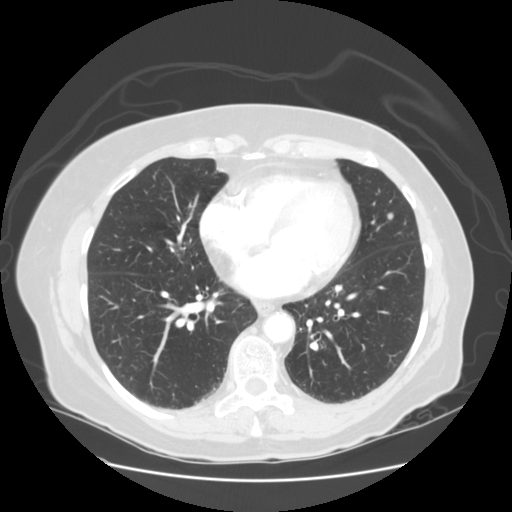
One axial slice (54 of 128, counting up from the lowest) of a chest CT acquired at 120 kVp with the STANDARD kernel; the image is 380 mm wide and the slice is 2.50 mm thick.
Pulmonary nodule outlined by all four readers; box left=386, top=212, right=394, bottom=220 (the union of the readers' outlines on this slice); longest diameter on this slice 6.0–7.0 mm across the four outlines. Ratings across the readers, for the whole nodule: texture from 3/5 (part-solid) to 5/5 (solid) across the four readers; margin from 2/5 to 5/5 (circumscribed) across the four readers; sphericity from 3/5 (ovoid) to 5/5 (round) across the four readers; calcification absent, all four readers agreeing; internal structure soft tissue, all four readers agreeing; subtlety 3–4/5 (the readers disagree); malignancy likelihood rated between 2 and 3 out of 5 by the four readers. Scale key (1–5): texture non-solid→solid, margin indistinct→circumscribed, sphericity linear→round, subtlety extremely subtle→obvious, malignancy likelihood highly unlikely→highly suspicious of cancer. Box edges are in pixels from the top-left corner of the image.